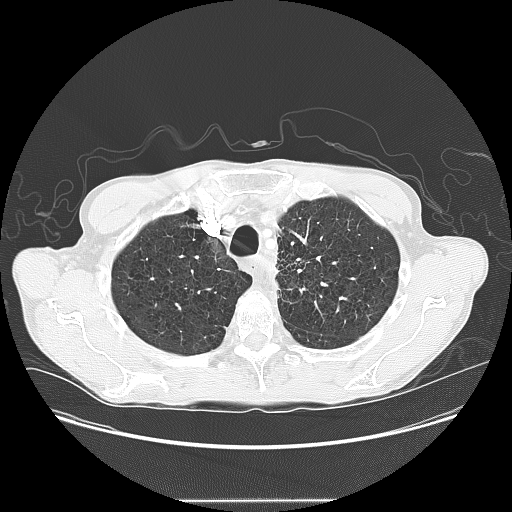
Axial chest CT slice 120 of 145 (counted from the lowest slice); 2.50 mm thick, image width 400 mm. Pulmonary nodule, outlined by one of the four readers. Box on this slice left=296, top=258, right=301, bottom=261, that reader's outline on this slice; longest diameter on this slice 4.6 mm. Ratings by that reader, for the whole nodule: texture 5/5 (solid); margin 2/5; sphericity 5/5 (round); calcification absent; internal structure soft tissue; subtlety 4/5; malignancy likelihood 5/5. Scale key (1–5): texture non-solid→solid, margin indistinct→circumscribed, sphericity linear→round, subtlety extremely subtle→obvious, malignancy likelihood highly unlikely→highly suspicious of cancer. Box edges are in pixels from the top-left corner of the image.
Tube voltage 120 kVp; convolution kernel LUNG.